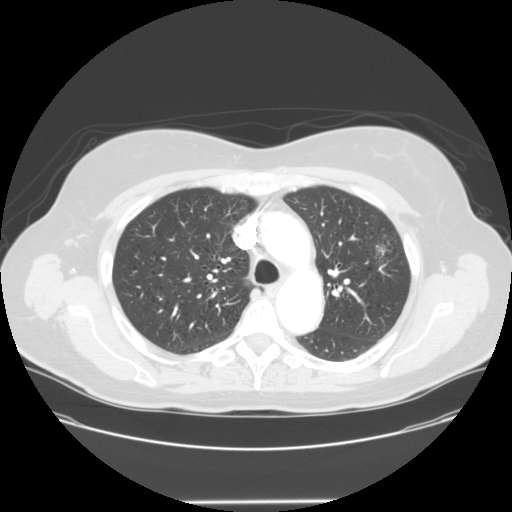
Chest CT, axial plane, 120 kVp, kernel STANDARD. Slice 100/138 from the bottom of the scan; thickness 2.50 mm; image width 400 mm.
Pulmonary nodule outlined by all four readers, one of them on this slice; box left=375, top=239, right=389, bottom=258 (the one reader's outline on this slice); longest diameter on this slice 14.9 mm. Ratings, median across the readers with their spread, for the whole nodule: median texture 5/5 (solid) (readers ranged 4/5 to 5/5 (solid)); median margin 3.5/5 (readers ranged 3/5 to 4/5); median sphericity 3/5 (ovoid) (readers ranged 3/5 (ovoid) to 5/5 (round)); calcification absent from all four readers; internal structure soft tissue, all four readers agreeing; subtlety 5/5 from all four readers; median malignancy likelihood 5/5 (readers ranged 4–5). Scale key (1–5): texture non-solid→solid, margin indistinct→circumscribed, sphericity linear→round, subtlety extremely subtle→obvious, malignancy likelihood highly unlikely→highly suspicious of cancer. Box edges are in pixels from the top-left corner of the image.